Axial slice 88 of 209 of a chest CT (slice 1 is the lowest), reconstructed with the STANDARD kernel at 120 kVp; 1.25 mm slice thickness and 355 mm image width.
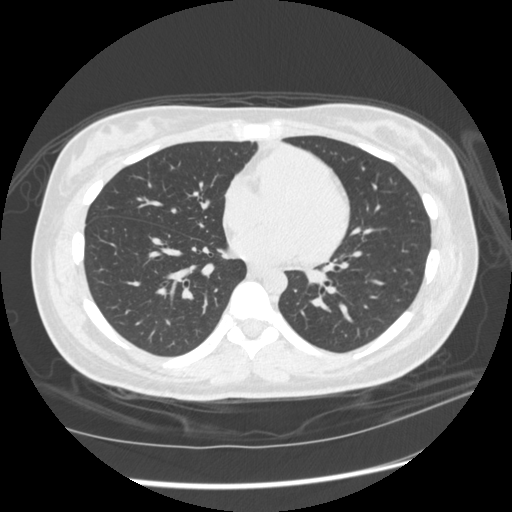
No nodule of 3 mm or larger was outlined by any of the four readers on this slice.